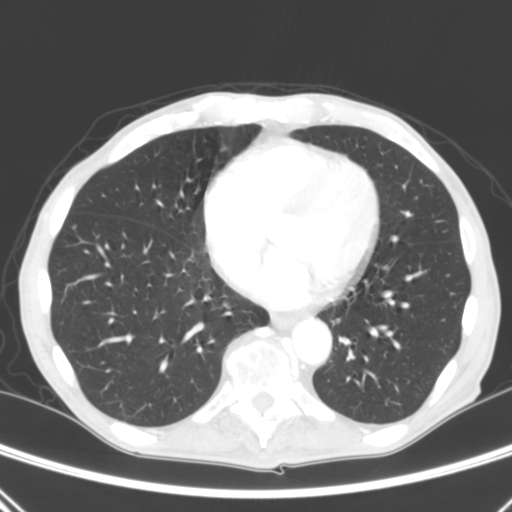
One axial slice (102 of 290, counting up from the lowest) of a chest CT acquired at 120 kVp with the B kernel; the image is 327 mm wide and the slice is 2.00 mm thick.
Pulmonary nodule outlined by two of the four readers; box left=72, top=224, right=77, bottom=229 (the union of the readers' outlines on this slice); longest diameter on this slice 3.8 mm on average over the two outlines (3.4–4.1 mm). Ratings, by the readers' most common answer with dissent counted, for the whole nodule: texture 5/5 (solid), both readers agreeing; margin split among the readers: 4/5 (one), 5/5 (circumscribed) (one); sphericity 5/5 (round), both readers agreeing; calcification absent from both readers; internal structure soft tissue, both readers agreeing; subtlety split among the readers: 3/5 (one), 5/5 (one); malignancy likelihood split among the readers: 1/5 (one), 3/5 (one). Scale key (1–5): texture non-solid→solid, margin indistinct→circumscribed, sphericity linear→round, subtlety extremely subtle→obvious, malignancy likelihood highly unlikely→highly suspicious of cancer. Box edges are in pixels from the top-left corner of the image.